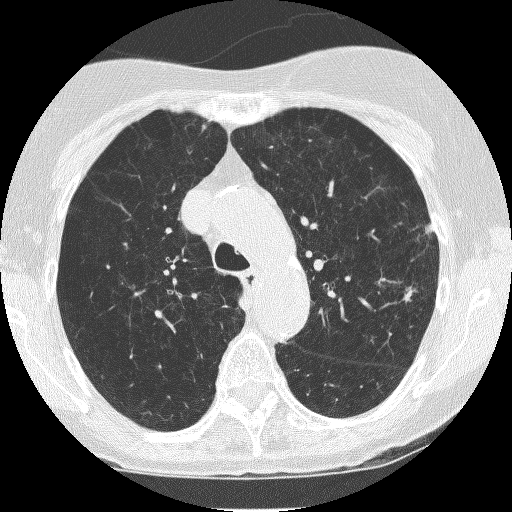
This is axial slice 169 of 235 (slice 1 is the lowest) of a chest CT; the image is 275 mm wide and the slice is 1.25 mm thick. Two pulmonary nodules on this slice, listed from the image's left to its right. (1) Pulmonary nodule outlined by all four readers; box left=402, top=285, right=418, bottom=303 (the union of the readers' outlines on this slice); longest diameter on this slice 9.2–10.6 mm across the four outlines. The readers' ratings, as ranges where they differ, for the whole nodule: texture from 4/5 to 5/5 (solid) across the four readers; margin from 1/5 (indistinct) to 4/5 across the four readers; sphericity from 2/5 to 4/5 across the four readers; calcification: absent (three), central calcification (one); internal structure soft tissue, all four readers agreeing; subtlety from 4/5 to 5/5 across the four readers; malignancy likelihood 3–5/5 (the readers disagree). (2) Pulmonary nodule at left=423, top=223, right=434, bottom=235 (box = the union of the readers' outlines on this slice), outlined by all four readers; the four outlines give a longest diameter on this slice between 5.5 and 6.5 mm. Ratings across the readers, for the whole nodule: texture from 4/5 to 5/5 (solid) across the four readers; margin from 3/5 to 5/5 (circumscribed) across the four readers; sphericity from 2/5 to 5/5 (round) across the four readers; calcification absent from all four readers; internal structure soft tissue from all four readers; subtlety from 4/5 to 5/5 across the four readers; malignancy likelihood 2–4/5 (the readers disagree). Scale key (1–5): texture non-solid→solid, margin indistinct→circumscribed, sphericity linear→round, subtlety extremely subtle→obvious, malignancy likelihood highly unlikely→highly suspicious of cancer. Box edges are in pixels from the top-left corner of the image.
Acquired at 120 kVp and reconstructed with the BONE kernel.